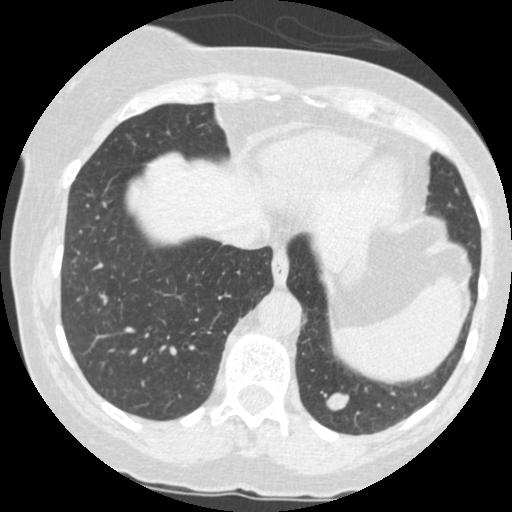
Slice 114/484 of a chest CT, counting up from the lowest; image width 300 mm, slice thickness 1.25 mm. Pulmonary nodule outlined by all four readers; box left=325, top=392, right=349, bottom=411 (the union of the readers' outlines on this slice); the four outlines give a longest diameter on this slice between 12.4 and 14.4 mm. Ratings across the readers, for the whole nodule: texture 5/5 (solid) from all four readers; margin 5/5 (circumscribed), all four readers agreeing; sphericity from 3/5 (ovoid) to 5/5 (round) across the four readers; calcification absent, all four readers agreeing; internal structure soft tissue, all four readers agreeing; subtlety 5/5 from all four readers; malignancy likelihood from 2/5 to 5/5 across the four readers. Scale key (1–5): texture non-solid→solid, margin indistinct→circumscribed, sphericity linear→round, subtlety extremely subtle→obvious, malignancy likelihood highly unlikely→highly suspicious of cancer. Box edges are in pixels from the top-left corner of the image.
Scan settings: 120 kVp, STANDARD reconstruction kernel.